Chest CT, axial plane, 120 kVp, kernel D. Slice 203/280 from the bottom of the scan; thickness 1.00 mm; image width 289 mm.
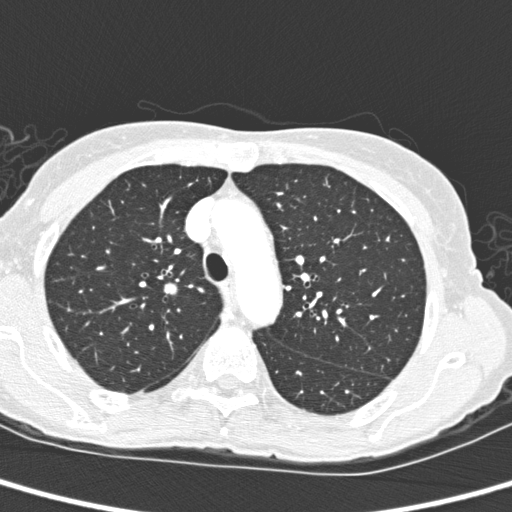
Pulmonary nodule outlined by all four readers; box left=163, top=281, right=178, bottom=295 (the union of the readers' outlines on this slice); longest diameter on this slice 6.9–9.6 mm across the four outlines. Ratings across the readers, for the whole nodule: texture from 4/5 to 5/5 (solid) across the four readers; margin from 4/5 to 5/5 (circumscribed) across the four readers; sphericity from 3/5 (ovoid) to 5/5 (round) across the four readers; calcification absent, all four readers agreeing; internal structure soft tissue from all four readers; subtlety 4–5/5 (the readers disagree); malignancy likelihood rated between 2 and 5 out of 5 by the four readers. Scale key (1–5): texture non-solid→solid, margin indistinct→circumscribed, sphericity linear→round, subtlety extremely subtle→obvious, malignancy likelihood highly unlikely→highly suspicious of cancer. Box edges are in pixels from the top-left corner of the image.